Axial slice 201 of 376 of a chest CT (slice 1 is the lowest), reconstructed with the B30f kernel at 120 kVp; 0.75 mm slice thickness and 236 mm image width.
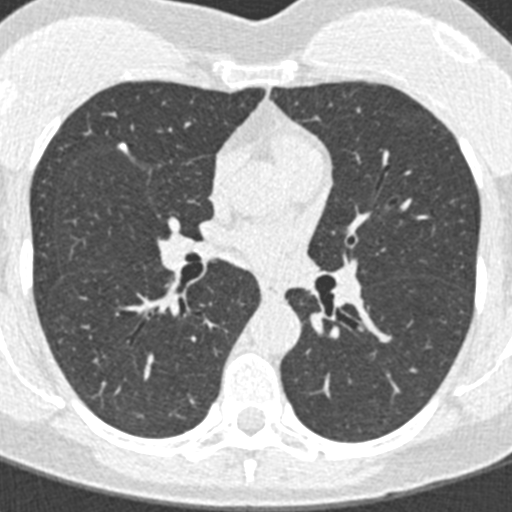
Pulmonary nodule at left=117, top=142, right=128, bottom=153 (box = the union of the readers' outlines on this slice), outlined by three of the four readers; longest diameter on this slice 5.2 mm on average over the three outlines (4.9–5.4 mm). Ratings, by the readers' most common answer with dissent counted, for the whole nodule: texture 5/5 (solid), all three readers agreeing; margin 4/5 by two of three readers; the rest gave 5/5 (circumscribed) (one); sphericity 3/5 (ovoid) by two of three readers; the rest gave 4/5 (one); calcification solid calcification by two of three readers, absent (one); internal structure soft tissue from all three readers; subtlety split among the readers: 3/5 (one), 4/5 (one), 5/5 (one); malignancy likelihood 1/5 by two of three readers; the rest gave 3/5 (one). Scale key (1–5): texture non-solid→solid, margin indistinct→circumscribed, sphericity linear→round, subtlety extremely subtle→obvious, malignancy likelihood highly unlikely→highly suspicious of cancer. Box edges are in pixels from the top-left corner of the image.